Chest CT, axial plane, 120 kVp, kernel BONE. Slice 92/240 from the bottom of the scan; thickness 1.25 mm; image width 309 mm.
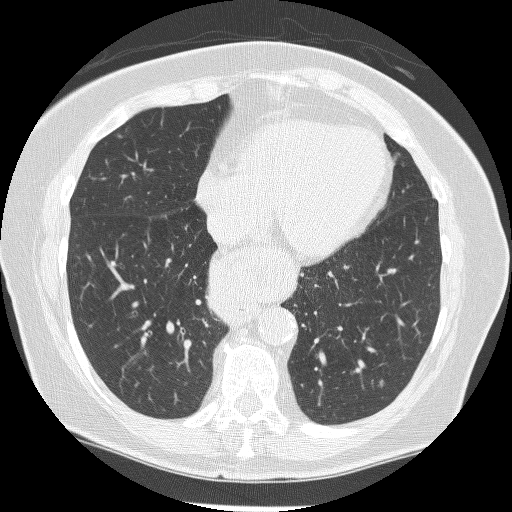
Two pulmonary nodules on this slice, listed from the image's left to its right. (1) Pulmonary nodule at left=116, top=133, right=123, bottom=139 (box = the union of the readers' outlines on this slice), outlined by all four readers; longest diameter on this slice 3.4–4.4 mm across the four outlines. The readers' ratings, as ranges where they differ, for the whole nodule: texture from 1/5 (non-solid) to 5/5 (solid) across the four readers; margin from 2/5 to 5/5 (circumscribed) across the four readers; sphericity from 2/5 to 3/5 (ovoid) across the four readers; calcification absent, all four readers agreeing; internal structure soft tissue, all four readers agreeing; subtlety 2–3/5 (the readers disagree); malignancy likelihood from 2/5 to 3/5 across the four readers. (2) Pulmonary nodule outlined by three of the four readers, two of them on this slice; box left=387, top=268, right=396, bottom=274 (the union of the readers' outlines on this slice); median longest diameter on this slice 5.7 mm (readers' outlines 5.2–6.2 mm). Median ratings and the readers' spread, for the whole nodule: texture 5/5 (solid) from all three readers; margin 5/5 (circumscribed) at the median of three readers, spread 4/5 to 5/5 (circumscribed); sphericity 2/5 from all three readers; calcification absent from all three readers; internal structure soft tissue from all three readers; median subtlety 4/5 (readers ranged 2–4); malignancy likelihood 4/5 at the median of three readers, spread 4–5. Scale key (1–5): texture non-solid→solid, margin indistinct→circumscribed, sphericity linear→round, subtlety extremely subtle→obvious, malignancy likelihood highly unlikely→highly suspicious of cancer. Box edges are in pixels from the top-left corner of the image.